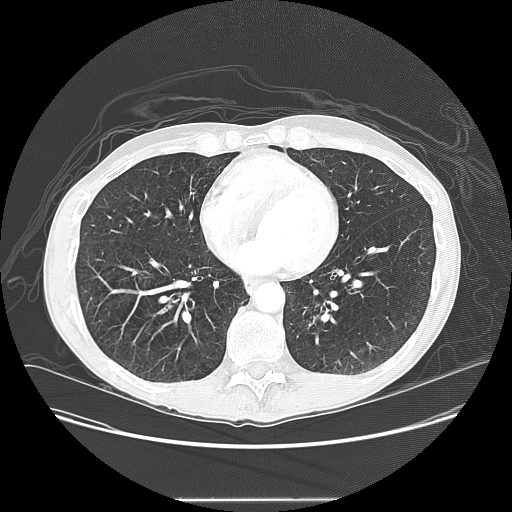
Axial slice 58 of 145 of a chest CT (slice 1 is the lowest), reconstructed with the LUNG kernel at 120 kVp; 2.50 mm slice thickness and 400 mm image width.
This slice carries no reader outline of a nodule 3 mm or larger.